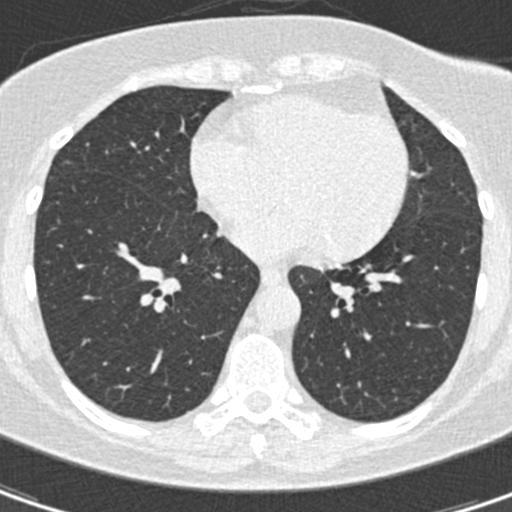
One axial slice (189 of 441, counting up from the lowest) of a chest CT acquired at 120 kVp with the B30f kernel; the image is 266 mm wide and the slice is 0.75 mm thick.
No nodule of 3 mm or larger was outlined by any of the four readers on this slice.